Axial slice 334 of 429 of a chest CT (slice 1 is the lowest), reconstructed with the B30f kernel at 120 kVp; 0.75 mm slice thickness and 275 mm image width.
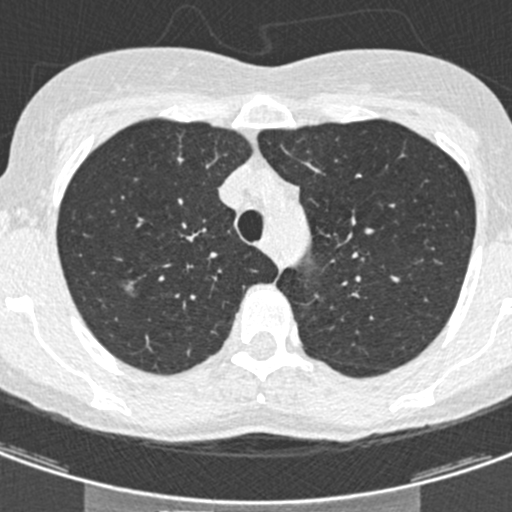
Pulmonary nodule outlined by all four readers; box left=121, top=279, right=139, bottom=297 (the union of the readers' outlines on this slice); longest diameter on this slice 5.5–11.4 mm across the four outlines. The readers' ratings, as ranges where they differ, for the whole nodule: texture from 3/5 (part-solid) to 4/5 across the four readers; margin from 1/5 (indistinct) to 4/5 across the four readers; sphericity from 2/5 to 5/5 (round) across the four readers; calcification absent from all four readers; internal structure soft tissue from all four readers; subtlety rated between 3 and 5 out of 5 by the four readers; malignancy likelihood 3–4/5 (the readers disagree). Scale key (1–5): texture non-solid→solid, margin indistinct→circumscribed, sphericity linear→round, subtlety extremely subtle→obvious, malignancy likelihood highly unlikely→highly suspicious of cancer. Box edges are in pixels from the top-left corner of the image.